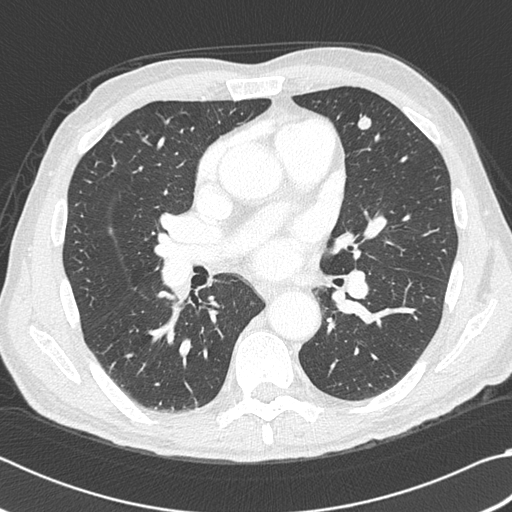
Slice 216/383 of a chest CT, counting up from the lowest; image width 340 mm, slice thickness 1.00 mm. Two pulmonary nodules on this slice, listed from the image's left to its right. (1) Pulmonary nodule, outlined by all four readers, one of them on this slice. Box on this slice left=108, top=227, right=113, bottom=235, the one reader's outline on this slice; longest diameter on this slice 5.7 mm. Ratings, median across the readers with their spread, for the whole nodule: texture 5/5 (solid), all four readers agreeing; median margin 5/5 (circumscribed) (readers ranged 4/5 to 5/5 (circumscribed)); sphericity 3/5 (ovoid) at the median of four readers, spread 3/5 (ovoid) to 5/5 (round); calcification: absent (three), solid calcification (one); internal structure soft tissue from all four readers; median subtlety 5/5 (readers ranged 4–5); malignancy likelihood 3/5 at the median of four readers, spread 1–5. (2) Pulmonary nodule, outlined by all four readers. Box on this slice left=357, top=114, right=372, bottom=131, the union of the readers' outlines on this slice; median longest diameter on this slice 11.2 mm (readers' outlines 9.6–11.3 mm). Median ratings and the readers' spread, for the whole nodule: texture 5/5 (solid) from all four readers; margin 5/5 (circumscribed) at the median of four readers, spread 4/5 to 5/5 (circumscribed); sphericity 4.5/5 at the median of four readers, spread 3/5 (ovoid) to 5/5 (round); calcification absent, all four readers agreeing; internal structure soft tissue from all four readers; subtlety 5/5 at the median of four readers, spread 4–5; median malignancy likelihood 2.5/5 (readers ranged 2–5). Scale key (1–5): texture non-solid→solid, margin indistinct→circumscribed, sphericity linear→round, subtlety extremely subtle→obvious, malignancy likelihood highly unlikely→highly suspicious of cancer. Box edges are in pixels from the top-left corner of the image.
Tube voltage 120 kVp; convolution kernel B45f.